Axial chest CT slice 100 of 122 (counted from the lowest slice); tube voltage 140 kVp, convolution kernel BONE; slices 2.50 mm thick, image width 340 mm.
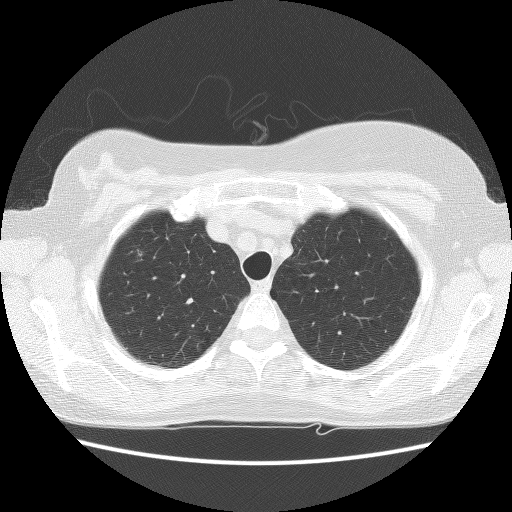
Pulmonary nodule at left=137, top=250, right=144, bottom=257 (box = that reader's outline on this slice), outlined by one of the four readers; longest diameter on this slice 5.7 mm. That reader's ratings, for the whole nodule: texture 3/5 (part-solid); margin 2/5; sphericity 3/5 (ovoid); calcification absent; internal structure soft tissue; subtlety 4/5; malignancy likelihood 3/5. Scale key (1–5): texture non-solid→solid, margin indistinct→circumscribed, sphericity linear→round, subtlety extremely subtle→obvious, malignancy likelihood highly unlikely→highly suspicious of cancer. Box edges are in pixels from the top-left corner of the image.